One axial slice (114 of 192, counting up from the lowest) of a chest CT acquired at 120 kVp with the B30f kernel; the image is 340 mm wide and the slice is 2.00 mm thick.
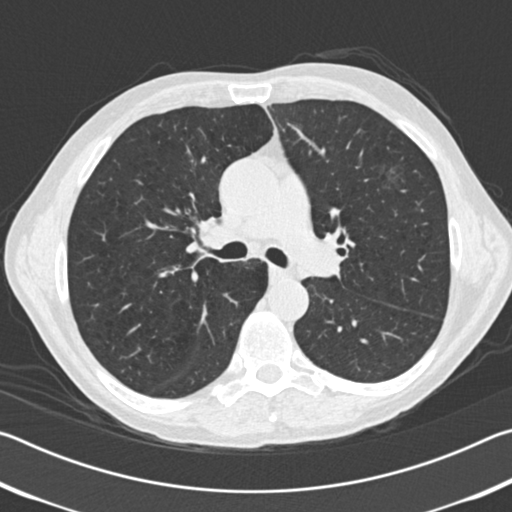
Pulmonary nodule, outlined by one of the four readers. Box on this slice left=381, top=166, right=401, bottom=188, that reader's outline on this slice; longest diameter on this slice 17.8 mm. Ratings by that reader, for the whole nodule: texture 1/5 (non-solid); margin 2/5; sphericity 5/5 (round); calcification absent; internal structure soft tissue; subtlety 4/5; malignancy likelihood 3/5. Scale key (1–5): texture non-solid→solid, margin indistinct→circumscribed, sphericity linear→round, subtlety extremely subtle→obvious, malignancy likelihood highly unlikely→highly suspicious of cancer. Box edges are in pixels from the top-left corner of the image.